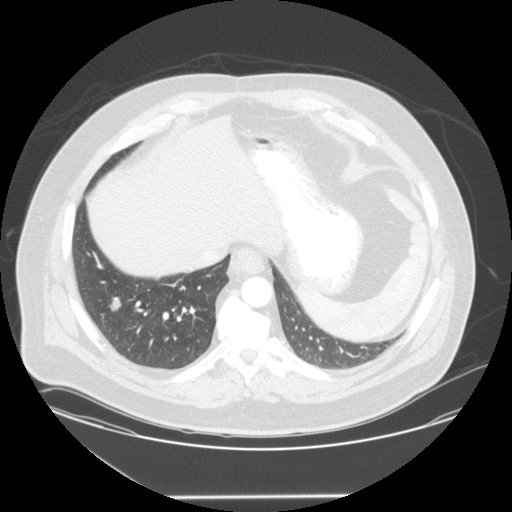
One axial slice (52 of 127, counting up from the lowest) of a chest CT acquired at 120 kVp with the STANDARD kernel; the image is 440 mm wide and the slice is 2.50 mm thick.
Pulmonary nodule, outlined by all four readers. Box on this slice left=109, top=298, right=122, bottom=312, the union of the readers' outlines on this slice; the four outlines give a longest diameter on this slice between 9.8 and 12.4 mm. Ratings across the readers, for the whole nodule: texture 5/5 (solid), all four readers agreeing; margin from 4/5 to 5/5 (circumscribed) across the four readers; sphericity from 3/5 (ovoid) to 5/5 (round) across the four readers; calcification absent, all four readers agreeing; internal structure soft tissue, all four readers agreeing; subtlety rated between 4 and 5 out of 5 by the four readers; malignancy likelihood 3–4/5 (the readers disagree). Scale key (1–5): texture non-solid→solid, margin indistinct→circumscribed, sphericity linear→round, subtlety extremely subtle→obvious, malignancy likelihood highly unlikely→highly suspicious of cancer. Box edges are in pixels from the top-left corner of the image.